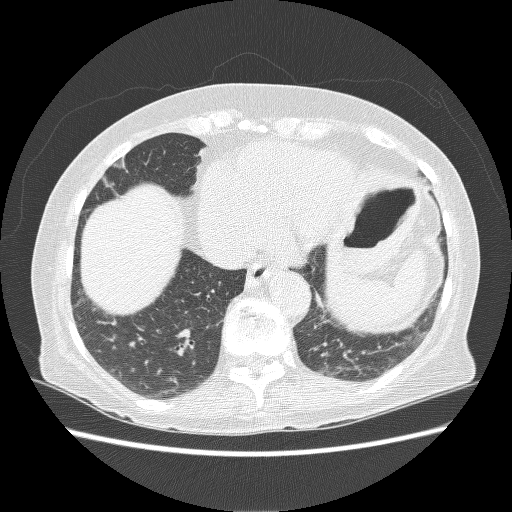
Axial chest CT slice 81 of 259 (counted from the lowest slice); 1.25 mm thick, image width 360 mm. Pulmonary nodule outlined by all four readers, one of them on this slice; box left=112, top=334, right=117, bottom=339 (the one reader's outline on this slice); longest diameter on this slice 4.1 mm. Ratings, by the readers' most common answer with dissent counted, for the whole nodule: texture 5/5 (solid), all four readers agreeing; margin 5/5 (circumscribed) from all four readers; sphericity split among the readers: 4/5 (two), 5/5 (round) (two); calcification solid calcification from all four readers; internal structure soft tissue, all four readers agreeing; subtlety 5/5 by three of four readers; the rest gave 4/5 (one); malignancy likelihood 1/5 from all four readers. Scale key (1–5): texture non-solid→solid, margin indistinct→circumscribed, sphericity linear→round, subtlety extremely subtle→obvious, malignancy likelihood highly unlikely→highly suspicious of cancer. Box edges are in pixels from the top-left corner of the image.
Tube voltage 120 kVp; convolution kernel BONE.